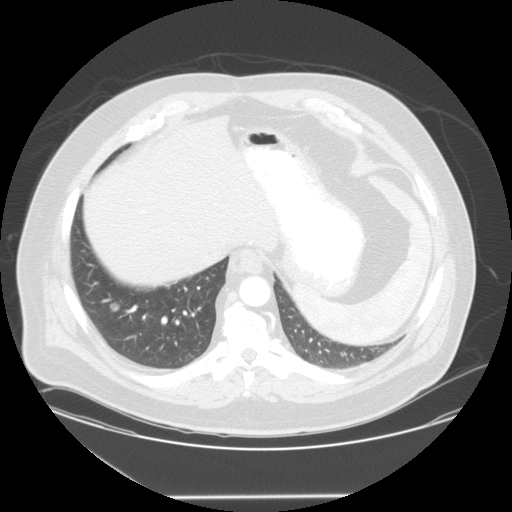
Axial slice 50 of 127 of a chest CT (slice 1 is the lowest), reconstructed with the STANDARD kernel at 120 kVp; 2.50 mm slice thickness and 440 mm image width.
Pulmonary nodule, outlined by all four readers. Box on this slice left=109, top=301, right=119, bottom=312, the union of the readers' outlines on this slice; longest diameter on this slice 9.1 mm on average over the four outlines (8.5–9.3 mm). Ratings, by the readers' most common answer with dissent counted, for the whole nodule: texture 5/5 (solid) from all four readers; most readers (three of four) put margin at 4/5, others 5/5 (circumscribed) (one); sphericity 4/5 by two of four readers; the rest gave 3/5 (ovoid) (one), 5/5 (round) (one); calcification absent, all four readers agreeing; internal structure soft tissue, all four readers agreeing; subtlety split among the readers: 4/5 (two), 5/5 (two); malignancy likelihood 3/5 by three of four readers; the rest gave 4/5 (one). Scale key (1–5): texture non-solid→solid, margin indistinct→circumscribed, sphericity linear→round, subtlety extremely subtle→obvious, malignancy likelihood highly unlikely→highly suspicious of cancer. Box edges are in pixels from the top-left corner of the image.